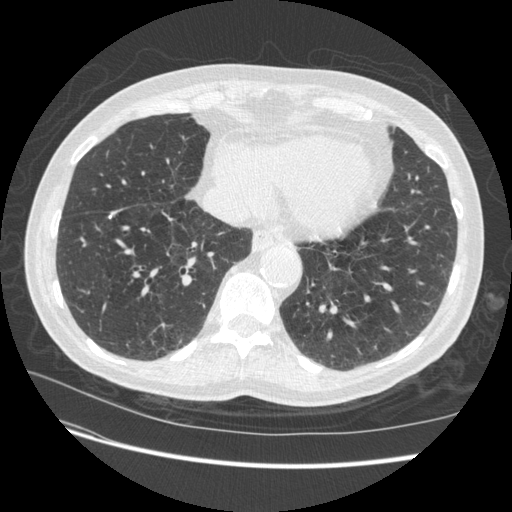
This is axial slice 142 of 509 (slice 1 is the lowest) of a chest CT; the image is 360 mm wide and the slice is 1.25 mm thick. Pulmonary nodule at left=108, top=211, right=116, bottom=219 (box = the union of the readers' outlines on this slice), outlined by three of the four readers; longest diameter on this slice 5.2 mm on average over the three outlines (3.5–6.5 mm). Ratings, by the readers' most common answer with dissent counted, for the whole nodule: texture 5/5 (solid), all three readers agreeing; margin 5/5 (circumscribed) by two of three readers; the rest gave 4/5 (one); sphericity 3/5 (ovoid) by two of three readers; the rest gave 4/5 (one); calcification solid calcification, all three readers agreeing; internal structure soft tissue from all three readers; most readers (two of three) put subtlety at 5/5, others 4/5 (one); malignancy likelihood 1/5, all three readers agreeing. Scale key (1–5): texture non-solid→solid, margin indistinct→circumscribed, sphericity linear→round, subtlety extremely subtle→obvious, malignancy likelihood highly unlikely→highly suspicious of cancer. Box edges are in pixels from the top-left corner of the image.
Acquired at 120 kVp and reconstructed with the STANDARD kernel.